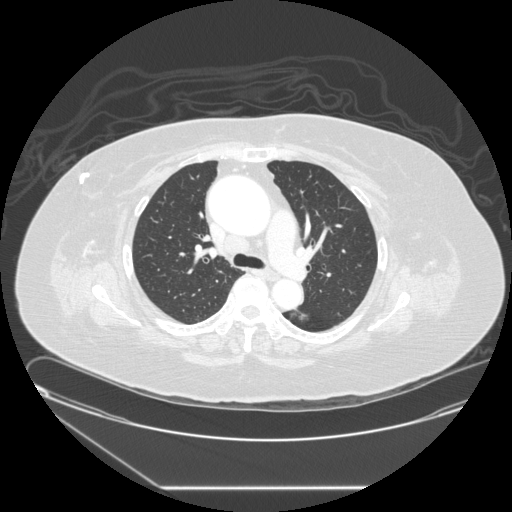
Slice 177/257 of a chest CT, counting up from the lowest; image width 436 mm, slice thickness 1.25 mm. Pulmonary nodule outlined by all four readers, three of them on this slice; box left=291, top=313, right=308, bottom=323 (the union of the readers' outlines on this slice); longest diameter on this slice 10.6 mm on average over the three outlines (8.9–12.8 mm). Ratings, by the readers' most common answer with dissent counted, for the whole nodule: texture split among the readers: 1/5 (non-solid) (two), 5/5 (solid) (two); margin 4/5 by two of four readers; the rest gave 2/5 (one), 3/5 (one); sphericity 4/5 by two of four readers; the rest gave 3/5 (ovoid) (one), 5/5 (round) (one); calcification absent, all four readers agreeing; internal structure soft tissue from all four readers; subtlety 4/5 by three of four readers; the rest gave 1/5 (one); malignancy likelihood split among the readers: 2/5 (one), 3/5 (one), 4/5 (one), 5/5 (one). Scale key (1–5): texture non-solid→solid, margin indistinct→circumscribed, sphericity linear→round, subtlety extremely subtle→obvious, malignancy likelihood highly unlikely→highly suspicious of cancer. Box edges are in pixels from the top-left corner of the image.
Acquired at 120 kVp and reconstructed with the STANDARD kernel.